One axial slice (94 of 230, counting up from the lowest) of a chest CT acquired at 120 kVp with the BONE kernel; the image is 310 mm wide and the slice is 1.25 mm thick.
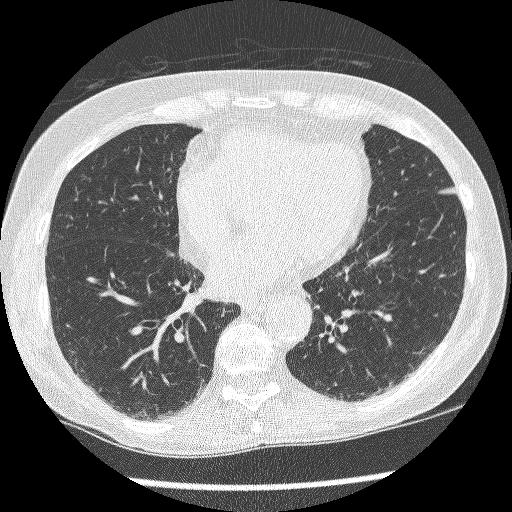
Pulmonary nodule outlined by all four readers; box left=332, top=381, right=337, bottom=386 (the union of the readers' outlines on this slice); longest diameter on this slice 2.3 mm on average over the four outlines (0.9–3.9 mm). Ratings, by the readers' most common answer with dissent counted, for the whole nodule: texture 5/5 (solid) by three of four readers; the rest gave 4/5 (one); margin 4/5 by two of four readers; the rest gave 3/5 (one), 5/5 (circumscribed) (one); most readers (three of four) put sphericity at 4/5, others 5/5 (round) (one); calcification absent, all four readers agreeing; internal structure soft tissue, all four readers agreeing; subtlety split among the readers: 1/5 (one), 3/5 (one), 4/5 (one), 5/5 (one); malignancy likelihood 3/5 by three of four readers; the rest gave 4/5 (one). Scale key (1–5): texture non-solid→solid, margin indistinct→circumscribed, sphericity linear→round, subtlety extremely subtle→obvious, malignancy likelihood highly unlikely→highly suspicious of cancer. Box edges are in pixels from the top-left corner of the image.